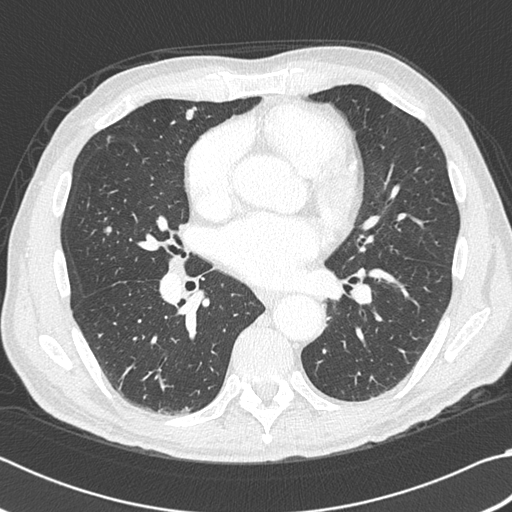
Chest CT, axial plane, 120 kVp, kernel B45f. Slice 205/383 from the bottom of the scan; thickness 1.00 mm; image width 340 mm.
Two pulmonary nodules on this slice, listed from the image's left to its right. (1) Pulmonary nodule at left=104, top=225, right=112, bottom=236 (box = the union of the readers' outlines on this slice), outlined by all four readers; longest diameter on this slice 6.0 mm on average over the four outlines (5.4–6.9 mm). Ratings, by the readers' most common answer with dissent counted, for the whole nodule: texture 5/5 (solid), all four readers agreeing; margin 5/5 (circumscribed) by three of four readers; the rest gave 4/5 (one); sphericity 3/5 (ovoid) by three of four readers; the rest gave 5/5 (round) (one); calcification absent by three of four readers, solid calcification (one); internal structure soft tissue from all four readers; most readers (three of four) put subtlety at 5/5, others 4/5 (one); malignancy likelihood 3/5 by two of four readers; the rest gave 1/5 (one), 5/5 (one). (2) Pulmonary nodule outlined by all four readers; box left=184, top=106, right=197, bottom=121 (the union of the readers' outlines on this slice); median longest diameter on this slice 9.1 mm (readers' outlines 7.8–11.3 mm). Ratings, median across the readers with their spread, for the whole nodule: texture 5/5 (solid), all four readers agreeing; margin 5/5 (circumscribed), all four readers agreeing; sphericity 4.5/5 at the median of four readers, spread 3/5 (ovoid) to 5/5 (round); calcification: absent (three), solid calcification (one); internal structure soft tissue, all four readers agreeing; median subtlety 4.5/5 (readers ranged 4–5); malignancy likelihood 2.5/5 at the median of four readers, spread 1–4. Scale key (1–5): texture non-solid→solid, margin indistinct→circumscribed, sphericity linear→round, subtlety extremely subtle→obvious, malignancy likelihood highly unlikely→highly suspicious of cancer. Box edges are in pixels from the top-left corner of the image.